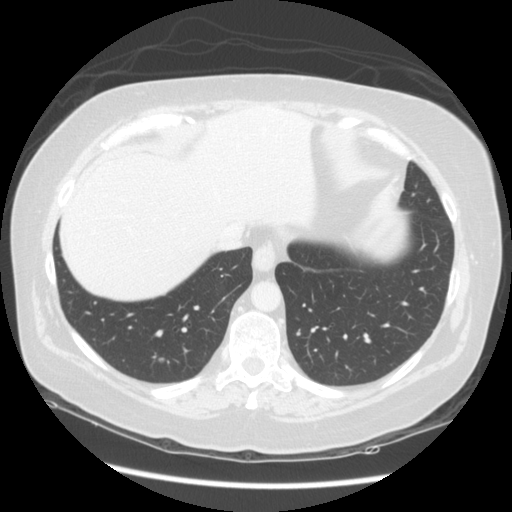
Axial chest CT slice 39 of 123 (counted from the lowest slice); 2.50 mm thick, image width 360 mm. Pulmonary nodule at left=158, top=357, right=165, bottom=363 (box = the union of the readers' outlines on this slice), outlined by two of the four readers; median longest diameter on this slice 5.4 mm (readers' outlines 5.1–5.7 mm). Ratings, median across the readers with their spread, for the whole nodule: texture 4/5 at the median of two readers, spread 3/5 (part-solid) to 5/5 (solid); margin 3.5/5 at the median of two readers, spread 2/5 to 5/5 (circumscribed); median sphericity 4.5/5 (readers ranged 4/5 to 5/5 (round)); calcification absent from both readers; internal structure soft tissue from both readers; median subtlety 3.5/5 (readers ranged 3–4); median malignancy likelihood 3/5 (readers ranged 2–4). Scale key (1–5): texture non-solid→solid, margin indistinct→circumscribed, sphericity linear→round, subtlety extremely subtle→obvious, malignancy likelihood highly unlikely→highly suspicious of cancer. Box edges are in pixels from the top-left corner of the image.
Tube voltage 140 kVp; convolution kernel STANDARD.